Axial slice 256 of 321 of a chest CT (slice 1 is the lowest), reconstructed with the D kernel at 120 kVp; 2.00 mm slice thickness and 285 mm image width.
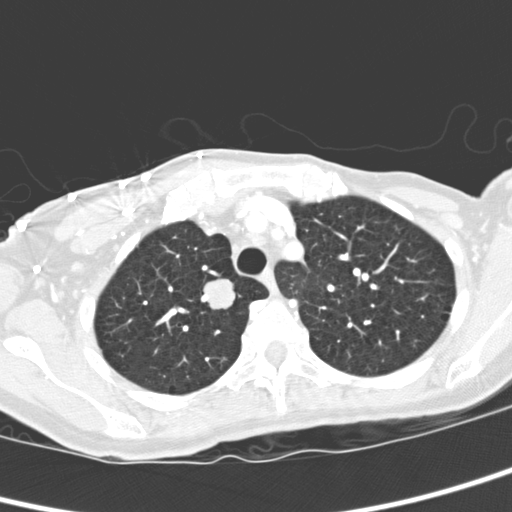
Pulmonary nodule outlined by all four readers; box left=202, top=278, right=237, bottom=311 (the union of the readers' outlines on this slice); longest diameter on this slice 19.2 mm on average over the four outlines (18.2–20.7 mm). The readers' prevailing ratings and who disagreed, for the whole nodule: texture 5/5 (solid), all four readers agreeing; most readers (three of four) put margin at 5/5 (circumscribed), others 4/5 (one); most readers (three of four) put sphericity at 5/5 (round), others 4/5 (one); calcification absent from all four readers; internal structure soft tissue from all four readers; subtlety 5/5 from all four readers; malignancy likelihood 5/5 by two of four readers; the rest gave 3/5 (one), 4/5 (one). Scale key (1–5): texture non-solid→solid, margin indistinct→circumscribed, sphericity linear→round, subtlety extremely subtle→obvious, malignancy likelihood highly unlikely→highly suspicious of cancer. Box edges are in pixels from the top-left corner of the image.